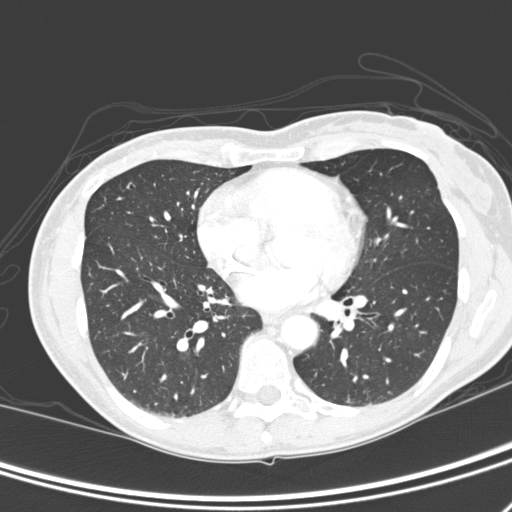
Axial chest CT slice 141 of 290 (counted from the lowest slice); 1.00 mm thick, image width 313 mm. Pulmonary nodule outlined by two of the four readers; box left=126, top=182, right=135, bottom=190 (the union of the readers' outlines on this slice); median longest diameter on this slice 5.5 mm (readers' outlines 5.0–6.0 mm). Median ratings and the readers' spread, for the whole nodule: texture 5/5 (solid), both readers agreeing; margin 4/5 at the median of two readers, spread 3/5 to 5/5 (circumscribed); sphericity 4.5/5 at the median of two readers, spread 4/5 to 5/5 (round); calcification absent, both readers agreeing; internal structure split among the readers: air (one), soft tissue (one); subtlety 3/5 at the median of two readers, spread 2–4; malignancy likelihood 3/5, both readers agreeing. Scale key (1–5): texture non-solid→solid, margin indistinct→circumscribed, sphericity linear→round, subtlety extremely subtle→obvious, malignancy likelihood highly unlikely→highly suspicious of cancer. Box edges are in pixels from the top-left corner of the image.
Scan settings: 120 kVp, D reconstruction kernel.